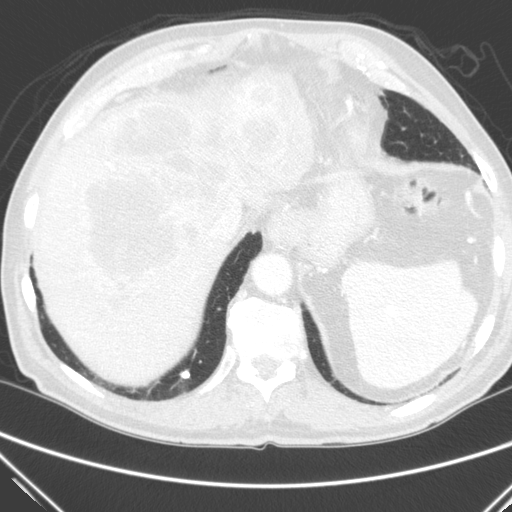
Axial chest CT slice 43 of 290 (counted from the lowest slice); 2.00 mm thick, image width 349 mm. Pulmonary nodule, outlined by three of the four readers. Box on this slice left=179, top=369, right=190, bottom=379, the union of the readers' outlines on this slice; the three outlines give a longest diameter on this slice between 6.4 and 8.0 mm. Ratings across the readers, for the whole nodule: texture 5/5 (solid) from all three readers; margin 5/5 (circumscribed), all three readers agreeing; sphericity from 4/5 to 5/5 (round) across the three readers; calcification: absent (two), solid calcification (one); internal structure soft tissue, all three readers agreeing; subtlety 5/5, all three readers agreeing; malignancy likelihood from 1/5 to 3/5 across the three readers. Scale key (1–5): texture non-solid→solid, margin indistinct→circumscribed, sphericity linear→round, subtlety extremely subtle→obvious, malignancy likelihood highly unlikely→highly suspicious of cancer. Box edges are in pixels from the top-left corner of the image.
Scan settings: 120 kVp, C reconstruction kernel.